Chest CT, axial plane, 140 kVp, kernel D. Slice 77/280 from the bottom of the scan; thickness 1.00 mm; image width 410 mm.
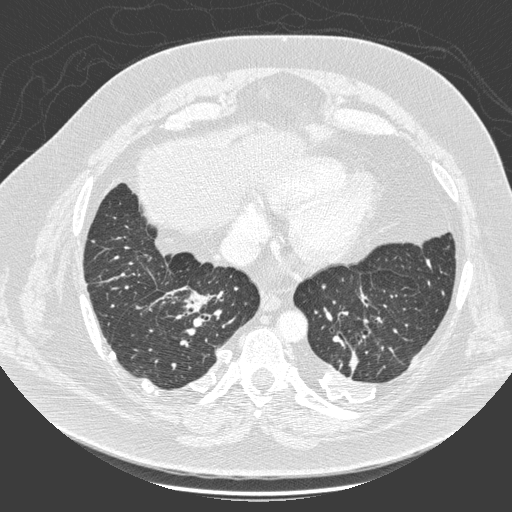
Pulmonary nodule at left=193, top=294, right=206, bottom=311 (box = that reader's outline on this slice), outlined by one of the four readers; longest diameter on this slice 14.9 mm. That reader's ratings, for the whole nodule: texture 5/5 (solid); margin 4/5; sphericity 5/5 (round); calcification non-central calcification; internal structure soft tissue; subtlety 5/5; malignancy likelihood 5/5. Scale key (1–5): texture non-solid→solid, margin indistinct→circumscribed, sphericity linear→round, subtlety extremely subtle→obvious, malignancy likelihood highly unlikely→highly suspicious of cancer. Box edges are in pixels from the top-left corner of the image.